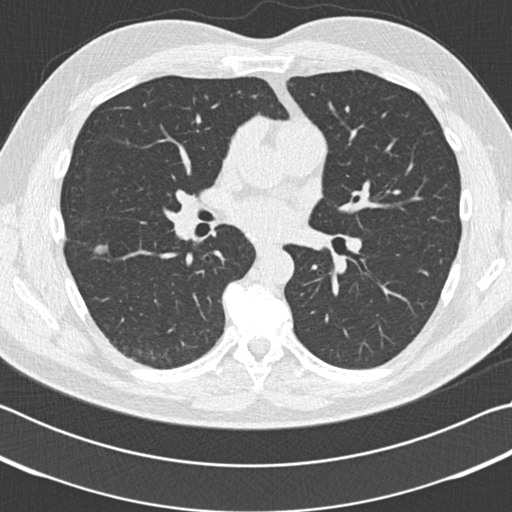
This is axial slice 98 of 185 (slice 1 is the lowest) of a chest CT; the image is 340 mm wide and the slice is 2.00 mm thick. Pulmonary nodule at left=94, top=244, right=109, bottom=256 (box = the union of the readers' outlines on this slice), outlined by three of the four readers; longest diameter on this slice 10.0 mm on average over the three outlines (9.2–11.3 mm). Ratings, by the readers' most common answer with dissent counted, for the whole nodule: texture 5/5 (solid), all three readers agreeing; margin 4/5 by two of three readers; the rest gave 3/5 (one); most readers (two of three) put sphericity at 3/5 (ovoid), others 2/5 (one); calcification absent, all three readers agreeing; internal structure soft tissue from all three readers; subtlety 4/5 from all three readers; malignancy likelihood 3/5, all three readers agreeing. Scale key (1–5): texture non-solid→solid, margin indistinct→circumscribed, sphericity linear→round, subtlety extremely subtle→obvious, malignancy likelihood highly unlikely→highly suspicious of cancer. Box edges are in pixels from the top-left corner of the image.
Tube voltage 120 kVp; convolution kernel B30f.